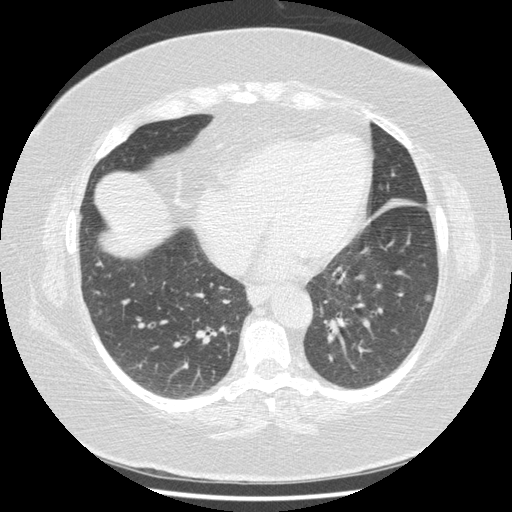
Axial chest CT slice 166 of 417 (counted from the lowest slice); 1.25 mm thick, image width 360 mm. Pulmonary nodule outlined by all four readers; box left=424, top=294, right=433, bottom=302 (the union of the readers' outlines on this slice); longest diameter on this slice 6.0 mm on average over the four outlines (4.7–6.7 mm). Ratings, by the readers' most common answer with dissent counted, for the whole nodule: texture 5/5 (solid), all four readers agreeing; margin split among the readers: 4/5 (two), 5/5 (circumscribed) (two); sphericity 3/5 (ovoid) by three of four readers; the rest gave 4/5 (one); calcification absent, all four readers agreeing; internal structure soft tissue, all four readers agreeing; most readers (three of four) put subtlety at 5/5, others 4/5 (one); malignancy likelihood 3/5 by three of four readers; the rest gave 4/5 (one). Scale key (1–5): texture non-solid→solid, margin indistinct→circumscribed, sphericity linear→round, subtlety extremely subtle→obvious, malignancy likelihood highly unlikely→highly suspicious of cancer. Box edges are in pixels from the top-left corner of the image.
Acquired at 120 kVp and reconstructed with the STANDARD kernel.